Axial slice 169 of 298 of a chest CT (slice 1 is the lowest), reconstructed with the BONE kernel at 120 kVp; 1.25 mm slice thickness and 368 mm image width.
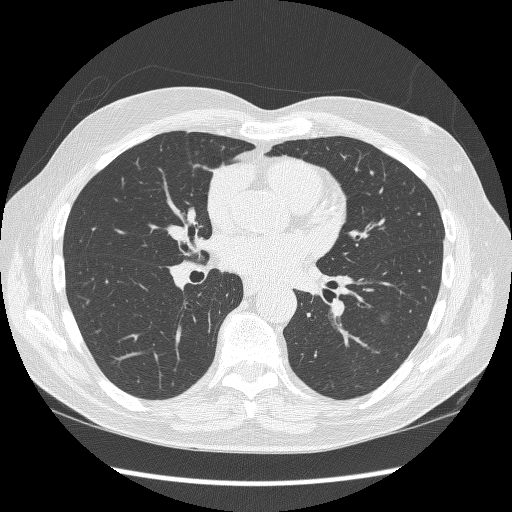
Pulmonary nodule outlined by two of the four readers, one of them on this slice; box left=379, top=311, right=389, bottom=324 (the one reader's outline on this slice); longest diameter on this slice 9.8 mm. Ratings, by the readers' most common answer with dissent counted, for the whole nodule: texture 1/5 (non-solid), both readers agreeing; margin split among the readers: 1/5 (indistinct) (one), 4/5 (one); sphericity 3/5 (ovoid), both readers agreeing; calcification absent, both readers agreeing; internal structure soft tissue from both readers; subtlety 3/5, both readers agreeing; malignancy likelihood 3/5 from both readers. Scale key (1–5): texture non-solid→solid, margin indistinct→circumscribed, sphericity linear→round, subtlety extremely subtle→obvious, malignancy likelihood highly unlikely→highly suspicious of cancer. Box edges are in pixels from the top-left corner of the image.